Chest CT, axial plane, 120 kVp, kernel B45f. Slice 268/330 from the bottom of the scan; thickness 1.00 mm; image width 390 mm.
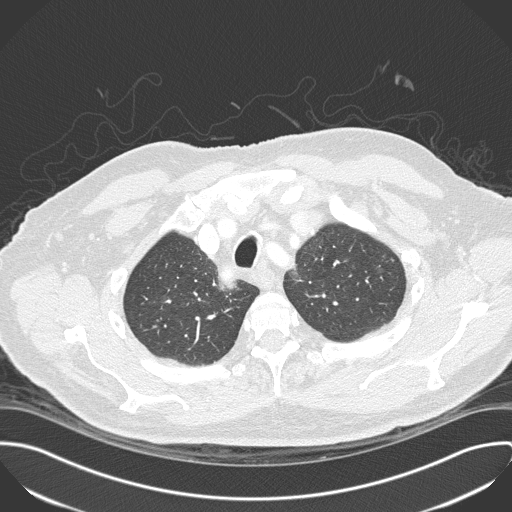
Pulmonary nodule at left=160, top=295, right=170, bottom=303 (box = the union of the readers' outlines on this slice), outlined by all four readers, two of them on this slice; median longest diameter on this slice 6.7 mm (readers' outlines 5.1–8.2 mm). Median ratings and the readers' spread, for the whole nodule: texture 1/5 (non-solid) at the median of four readers, spread 1/5 (non-solid) to 2/5; margin 2/5 at the median of four readers, spread 1/5 (indistinct) to 4/5; sphericity 4/5 at the median of four readers, spread 3/5 (ovoid) to 5/5 (round); calcification absent from all four readers; internal structure soft tissue from all four readers; subtlety 3/5 at the median of four readers, spread 1–4; median malignancy likelihood 3.5/5 (readers ranged 2–4). Scale key (1–5): texture non-solid→solid, margin indistinct→circumscribed, sphericity linear→round, subtlety extremely subtle→obvious, malignancy likelihood highly unlikely→highly suspicious of cancer. Box edges are in pixels from the top-left corner of the image.